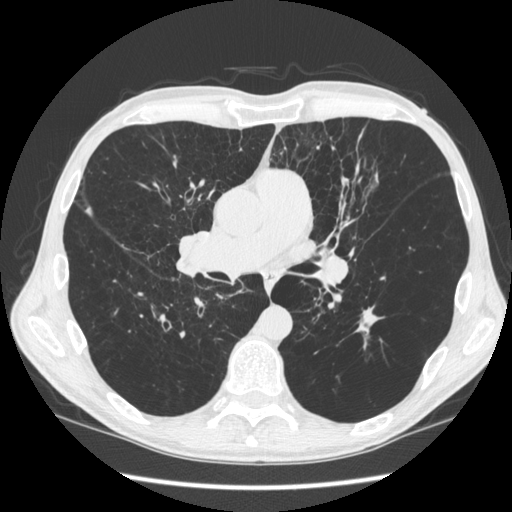
Axial chest CT slice 325 of 583 (counted from the lowest slice); tube voltage 120 kVp, convolution kernel STANDARD; slices 1.25 mm thick, image width 360 mm.
Pulmonary nodule outlined by two of the four readers; box left=355, top=306, right=384, bottom=349 (the union of the readers' outlines on this slice); longest diameter on this slice 24.0 mm on average over the two outlines (17.0–31.0 mm). Ratings, by the readers' most common answer with dissent counted, for the whole nodule: texture 5/5 (solid), both readers agreeing; margin split among the readers: 1/5 (indistinct) (one), 4/5 (one); sphericity split among the readers: 1/5 (linear) (one), 2/5 (one); calcification absent from both readers; internal structure soft tissue from both readers; subtlety 5/5, both readers agreeing; malignancy likelihood split among the readers: 2/5 (one), 3/5 (one). Scale key (1–5): texture non-solid→solid, margin indistinct→circumscribed, sphericity linear→round, subtlety extremely subtle→obvious, malignancy likelihood highly unlikely→highly suspicious of cancer. Box edges are in pixels from the top-left corner of the image.